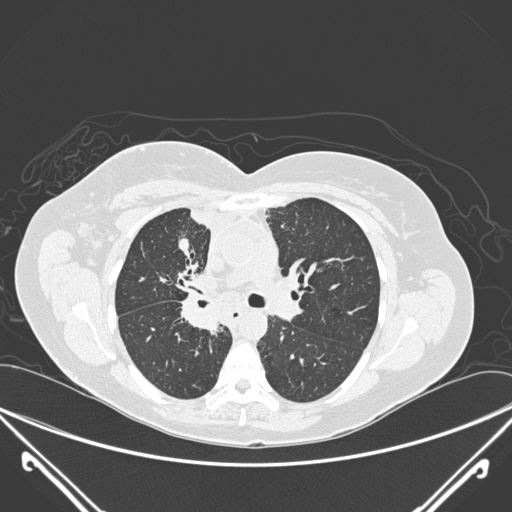
One axial slice (167 of 275, counting up from the lowest) of a chest CT acquired at 120 kVp with the D kernel; the image is 400 mm wide and the slice is 1.00 mm thick.
Pulmonary nodule at left=177, top=237, right=189, bottom=256 (box = the union of the readers' outlines on this slice), outlined by all four readers, three of them on this slice; longest diameter on this slice 10.2–15.7 mm across the three outlines. Ratings across the readers, for the whole nodule: texture 5/5 (solid), all four readers agreeing; margin from 3/5 to 5/5 (circumscribed) across the four readers; sphericity from 2/5 to 5/5 (round) across the four readers; calcification: absent (three), central calcification (one); internal structure soft tissue from all four readers; subtlety 5/5 from all four readers; malignancy likelihood from 1/5 to 5/5 across the four readers. Scale key (1–5): texture non-solid→solid, margin indistinct→circumscribed, sphericity linear→round, subtlety extremely subtle→obvious, malignancy likelihood highly unlikely→highly suspicious of cancer. Box edges are in pixels from the top-left corner of the image.